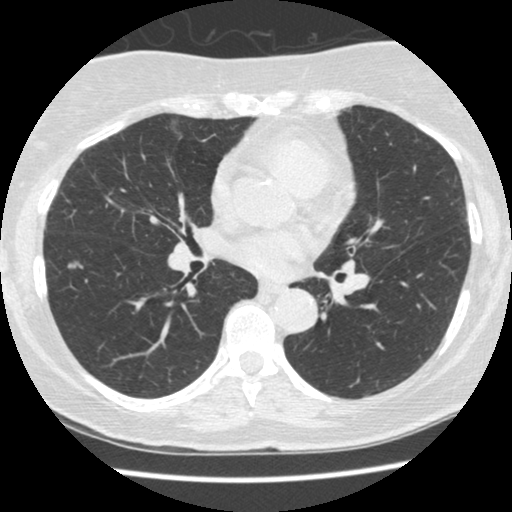
Axial chest CT slice 245 of 481 (counted from the lowest slice); tube voltage 120 kVp, convolution kernel STANDARD; slices 1.25 mm thick, image width 310 mm.
Pulmonary nodule at left=67, top=262, right=79, bottom=268 (box = the union of the readers' outlines on this slice), outlined by three of the four readers; median longest diameter on this slice 5.2 mm (readers' outlines 3.3–6.8 mm). Median ratings and the readers' spread, for the whole nodule: texture 5/5 (solid) from all three readers; margin 4/5 at the median of three readers, spread 4/5 to 5/5 (circumscribed); sphericity 3/5 (ovoid) at the median of three readers, spread 3/5 (ovoid) to 4/5; calcification absent from all three readers; internal structure soft tissue, all three readers agreeing; subtlety 4/5, all three readers agreeing; malignancy likelihood 3/5, all three readers agreeing. Scale key (1–5): texture non-solid→solid, margin indistinct→circumscribed, sphericity linear→round, subtlety extremely subtle→obvious, malignancy likelihood highly unlikely→highly suspicious of cancer. Box edges are in pixels from the top-left corner of the image.